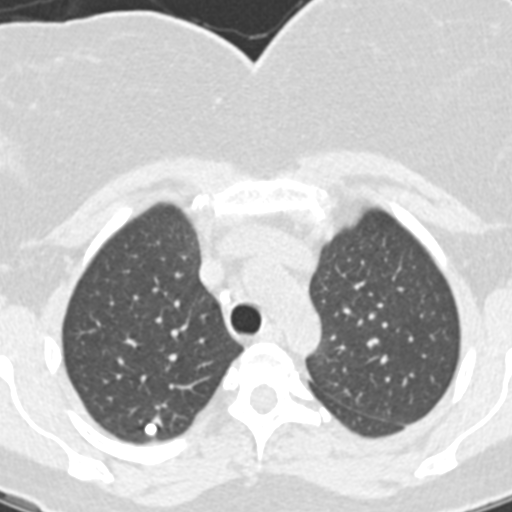
Chest CT, axial plane, 130 kVp, kernel B20s. Slice 149/331 from the bottom of the scan; thickness 1.25 mm; image width 254 mm.
Pulmonary nodule outlined by all four readers; box left=145, top=422, right=157, bottom=436 (the union of the readers' outlines on this slice); median longest diameter on this slice 6.4 mm (readers' outlines 6.3–7.4 mm). Median ratings and the readers' spread, for the whole nodule: texture 5/5 (solid) from all four readers; margin 5/5 (circumscribed) from all four readers; sphericity 5/5 (round) at the median of four readers, spread 4/5 to 5/5 (round); calcification: solid calcification (three), central calcification (one); internal structure soft tissue, all four readers agreeing; subtlety 5/5 at the median of four readers, spread 4–5; malignancy likelihood 1/5 from all four readers. Scale key (1–5): texture non-solid→solid, margin indistinct→circumscribed, sphericity linear→round, subtlety extremely subtle→obvious, malignancy likelihood highly unlikely→highly suspicious of cancer. Box edges are in pixels from the top-left corner of the image.